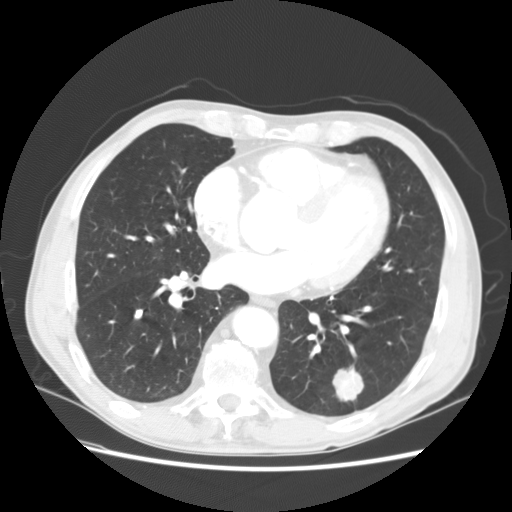
Axial slice 67 of 147 of a chest CT (slice 1 is the lowest), reconstructed with the STANDARD kernel at 120 kVp; 2.50 mm slice thickness and 360 mm image width.
Two pulmonary nodules on this slice, listed from the image's left to its right. (1) Pulmonary nodule at left=133, top=309, right=143, bottom=320 (box = the union of the readers' outlines on this slice), outlined by all four readers; longest diameter on this slice 8.7 mm on average over the four outlines (7.5–10.0 mm). Ratings, by the readers' most common answer with dissent counted, for the whole nodule: texture 5/5 (solid), all four readers agreeing; margin 5/5 (circumscribed) from all four readers; sphericity split among the readers: 4/5 (two), 5/5 (round) (two); calcification solid calcification by three of four readers, absent (one); internal structure soft tissue from all four readers; subtlety 4/5 by two of four readers; the rest gave 3/5 (one), 5/5 (one); most readers (three of four) put malignancy likelihood at 1/5, others 3/5 (one). (2) Pulmonary nodule, outlined by all four readers. Box on this slice left=331, top=364, right=364, bottom=402, the union of the readers' outlines on this slice; longest diameter on this slice 26.3–28.0 mm across the four outlines. Ratings across the readers, for the whole nodule: texture from 3/5 (part-solid) to 5/5 (solid) across the four readers; margin from 2/5 to 5/5 (circumscribed) across the four readers; sphericity from 3/5 (ovoid) to 5/5 (round) across the four readers; calcification absent from all four readers; internal structure soft tissue from all four readers; subtlety 5/5 from all four readers; malignancy likelihood from 3/5 to 5/5 across the four readers. Scale key (1–5): texture non-solid→solid, margin indistinct→circumscribed, sphericity linear→round, subtlety extremely subtle→obvious, malignancy likelihood highly unlikely→highly suspicious of cancer. Box edges are in pixels from the top-left corner of the image.